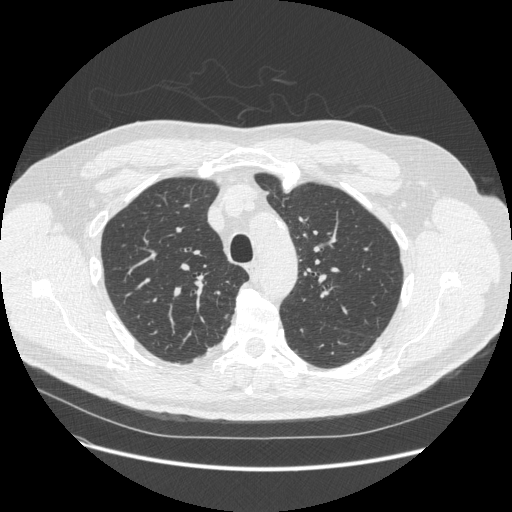
Slice 395/541 of a chest CT, counting up from the lowest; image width 400 mm, slice thickness 1.25 mm. Pulmonary nodule, outlined by three of the four readers. Box on this slice left=224, top=314, right=229, bottom=319, the union of the readers' outlines on this slice; median longest diameter on this slice 4.6 mm (readers' outlines 4.4–5.0 mm). Ratings, median across the readers with their spread, for the whole nodule: texture 5/5 (solid), all three readers agreeing; margin 4/5 at the median of three readers, spread 3/5 to 5/5 (circumscribed); sphericity 3/5 (ovoid) at the median of three readers, spread 2/5 to 4/5; calcification absent from all three readers; internal structure soft tissue, all three readers agreeing; median subtlety 4/5 (readers ranged 3–5); median malignancy likelihood 2/5 (readers ranged 2–4). Scale key (1–5): texture non-solid→solid, margin indistinct→circumscribed, sphericity linear→round, subtlety extremely subtle→obvious, malignancy likelihood highly unlikely→highly suspicious of cancer. Box edges are in pixels from the top-left corner of the image.
Tube voltage 120 kVp; convolution kernel STANDARD.